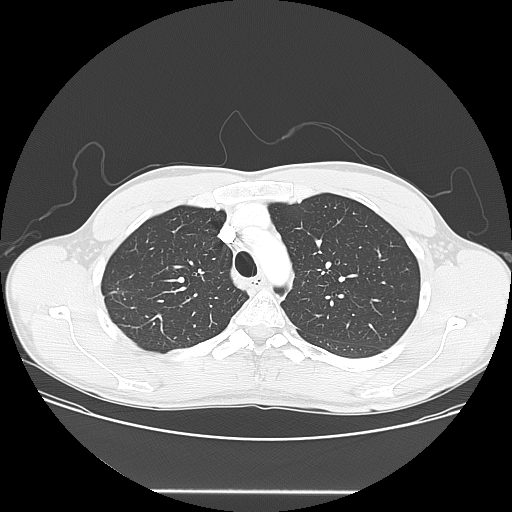
Axial slice 118 of 150 of a chest CT (slice 1 is the lowest), reconstructed with the LUNG kernel at 120 kVp; 2.50 mm slice thickness and 400 mm image width.
No nodule of 3 mm or larger was outlined by any of the four readers on this slice.